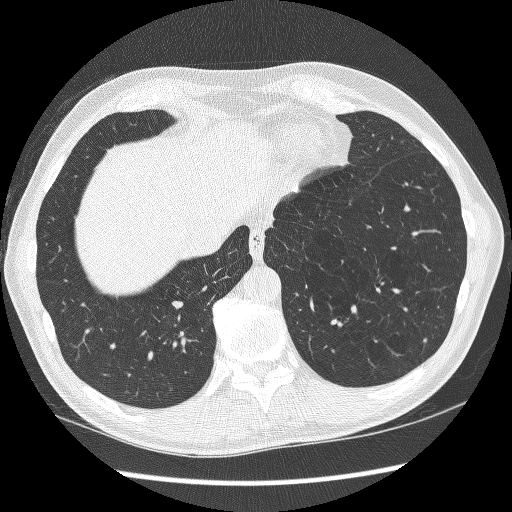
Axial chest CT slice 75 of 261 (counted from the lowest slice); tube voltage 120 kVp, convolution kernel BONE; slices 1.25 mm thick, image width 353 mm.
Pulmonary nodule outlined by all four readers; box left=171, top=300, right=184, bottom=310 (the union of the readers' outlines on this slice); median longest diameter on this slice 8.1 mm (readers' outlines 7.4–9.4 mm). Ratings, median across the readers with their spread, for the whole nodule: median texture 5/5 (solid) (readers ranged 4/5 to 5/5 (solid)); margin 4/5 at the median of four readers, spread 4/5 to 5/5 (circumscribed); sphericity 3/5 (ovoid) at the median of four readers, spread 2/5 to 3/5 (ovoid); calcification absent from all four readers; internal structure soft tissue, all four readers agreeing; median subtlety 3.5/5 (readers ranged 3–5); malignancy likelihood 3/5 at the median of four readers, spread 3–4. Scale key (1–5): texture non-solid→solid, margin indistinct→circumscribed, sphericity linear→round, subtlety extremely subtle→obvious, malignancy likelihood highly unlikely→highly suspicious of cancer. Box edges are in pixels from the top-left corner of the image.